Axial chest CT slice 112 of 145 (counted from the lowest slice); tube voltage 120 kVp, convolution kernel STANDARD; slices 2.50 mm thick, image width 320 mm.
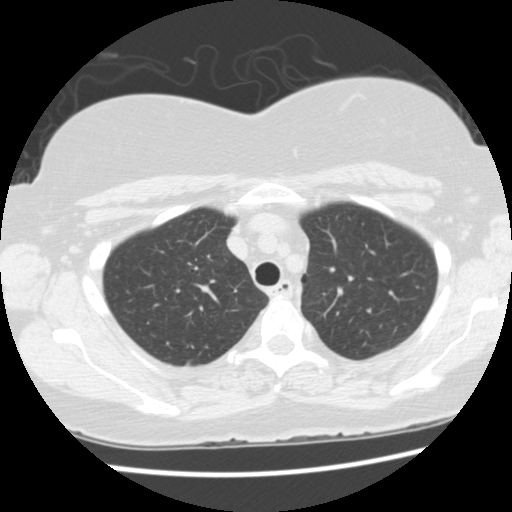
Pulmonary nodule, outlined by one of the four readers. Box on this slice left=186, top=362, right=190, bottom=366, that reader's outline on this slice; longest diameter on this slice 3.1 mm. That reader's ratings, for the whole nodule: texture 5/5 (solid); margin 5/5 (circumscribed); sphericity 3/5 (ovoid); calcification absent; internal structure soft tissue; subtlety 5/5; malignancy likelihood 3/5. Scale key (1–5): texture non-solid→solid, margin indistinct→circumscribed, sphericity linear→round, subtlety extremely subtle→obvious, malignancy likelihood highly unlikely→highly suspicious of cancer. Box edges are in pixels from the top-left corner of the image.